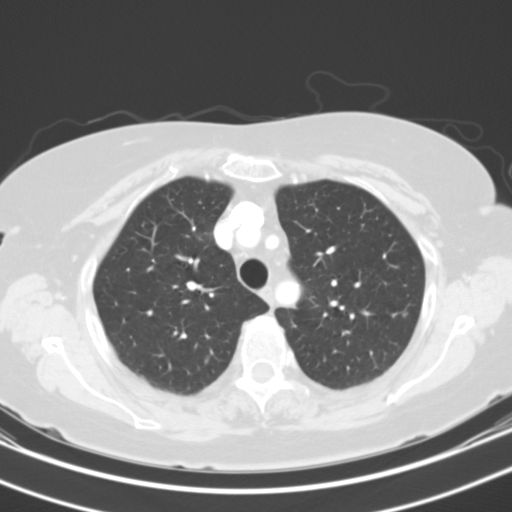
Axial chest CT slice 84 of 109 (counted from the lowest slice); 3.00 mm thick, image width 322 mm. No nodule of 3 mm or larger was outlined by any of the four readers on this slice.
Tube voltage 130 kVp; convolution kernel B31s.